Axial chest CT slice 165 of 245 (counted from the lowest slice); tube voltage 120 kVp, convolution kernel STANDARD; slices 1.25 mm thick, image width 374 mm.
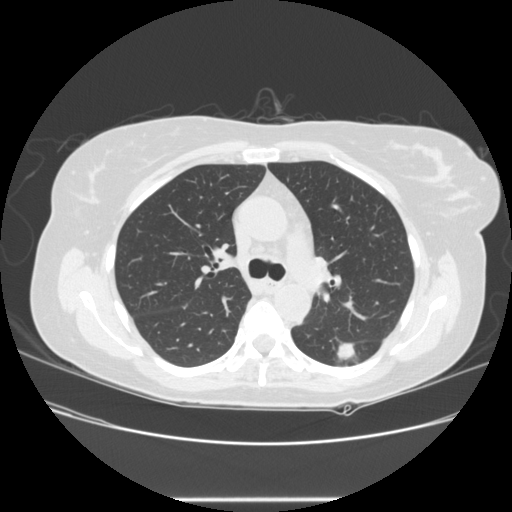
Pulmonary nodule, outlined by all four readers. Box on this slice left=333, top=342, right=358, bottom=364, the union of the readers' outlines on this slice; longest diameter on this slice 16.1 mm on average over the four outlines (14.0–20.2 mm). Ratings, by the readers' most common answer with dissent counted, for the whole nodule: texture 5/5 (solid), all four readers agreeing; margin 4/5 by two of four readers; the rest gave 1/5 (indistinct) (one), 3/5 (one); sphericity 2/5 by two of four readers; the rest gave 3/5 (ovoid) (one), 4/5 (one); calcification absent, all four readers agreeing; internal structure soft tissue from all four readers; subtlety 5/5, all four readers agreeing; most readers (three of four) put malignancy likelihood at 5/5, others 4/5 (one). Scale key (1–5): texture non-solid→solid, margin indistinct→circumscribed, sphericity linear→round, subtlety extremely subtle→obvious, malignancy likelihood highly unlikely→highly suspicious of cancer. Box edges are in pixels from the top-left corner of the image.